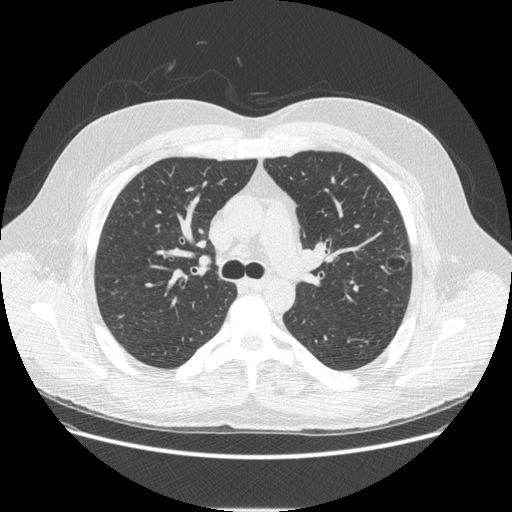
Axial slice 316 of 497 of a chest CT (slice 1 is the lowest), reconstructed with the STANDARD kernel at 120 kVp; 1.25 mm slice thickness and 390 mm image width.
Pulmonary nodule at left=384, top=249, right=411, bottom=273 (box = the union of the readers' outlines on this slice), outlined by all four readers; longest diameter on this slice 20.8 mm on average over the four outlines (20.1–21.8 mm). Ratings, by the readers' most common answer with dissent counted, for the whole nodule: texture 1/5 (non-solid) by three of four readers; the rest gave 3/5 (part-solid) (one); margin 3/5 by two of four readers; the rest gave 2/5 (one), 4/5 (one); sphericity 5/5 (round) by two of four readers; the rest gave 3/5 (ovoid) (one), 4/5 (one); calcification absent from all four readers; internal structure split among the readers: air (two), soft tissue (two); subtlety 4/5 by two of four readers; the rest gave 1/5 (one), 5/5 (one); malignancy likelihood split among the readers: 1/5 (one), 2/5 (one), 4/5 (one), 5/5 (one). Scale key (1–5): texture non-solid→solid, margin indistinct→circumscribed, sphericity linear→round, subtlety extremely subtle→obvious, malignancy likelihood highly unlikely→highly suspicious of cancer. Box edges are in pixels from the top-left corner of the image.